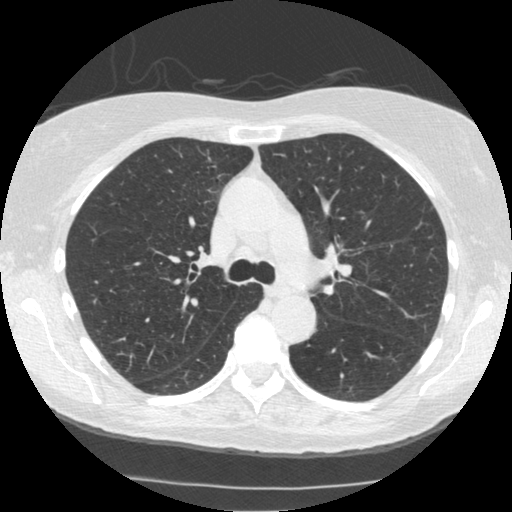
Chest CT, axial plane, 120 kVp, kernel STANDARD. Slice 325/519 from the bottom of the scan; thickness 1.25 mm; image width 330 mm.
This slice carries no reader outline of a nodule 3 mm or larger.